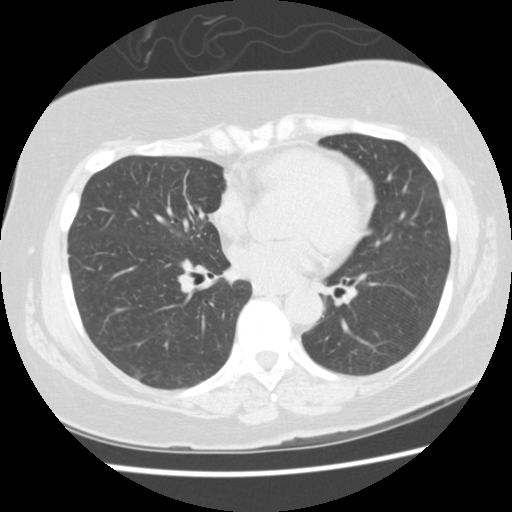
Axial chest CT slice 60 of 145 (counted from the lowest slice); tube voltage 120 kVp, convolution kernel STANDARD; slices 2.50 mm thick, image width 320 mm.
Pulmonary nodule outlined by one of the four readers; box left=133, top=373, right=141, bottom=379 (that reader's outline on this slice); longest diameter on this slice 5.0 mm. Ratings by that reader, for the whole nodule: texture 1/5 (non-solid); margin 3/5; sphericity 3/5 (ovoid); calcification absent; internal structure soft tissue; subtlety 5/5; malignancy likelihood 2/5. Scale key (1–5): texture non-solid→solid, margin indistinct→circumscribed, sphericity linear→round, subtlety extremely subtle→obvious, malignancy likelihood highly unlikely→highly suspicious of cancer. Box edges are in pixels from the top-left corner of the image.